Axial chest CT slice 41 of 123 (counted from the lowest slice); tube voltage 140 kVp, convolution kernel STANDARD; slices 2.50 mm thick, image width 360 mm.
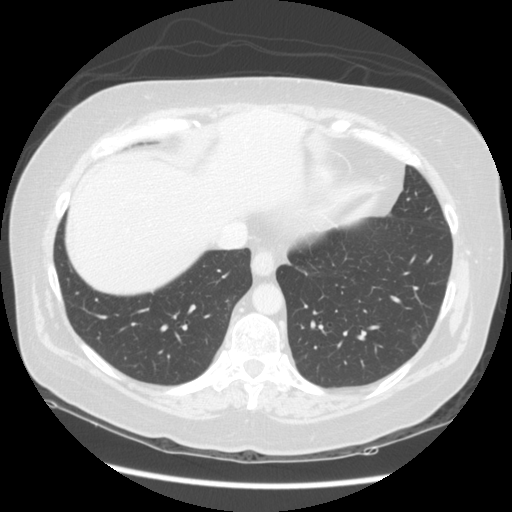
Pulmonary nodule, outlined by two of the four readers, one of them on this slice. Box on this slice left=413, top=336, right=416, bottom=340, the one reader's outline on this slice; longest diameter on this slice 3.5 mm. Median ratings and the readers' spread, for the whole nodule: texture 3.5/5 at the median of two readers, spread 3/5 (part-solid) to 4/5; median margin 2/5 (readers ranged 1/5 (indistinct) to 3/5); median sphericity 3.5/5 (readers ranged 3/5 (ovoid) to 4/5); calcification absent, both readers agreeing; internal structure soft tissue, both readers agreeing; median subtlety 3.5/5 (readers ranged 3–4); malignancy likelihood 3/5, both readers agreeing. Scale key (1–5): texture non-solid→solid, margin indistinct→circumscribed, sphericity linear→round, subtlety extremely subtle→obvious, malignancy likelihood highly unlikely→highly suspicious of cancer. Box edges are in pixels from the top-left corner of the image.